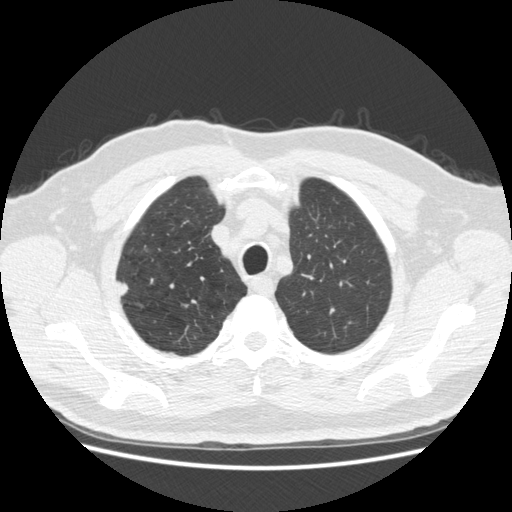
Axial chest CT slice 385 of 465 (counted from the lowest slice); tube voltage 120 kVp, convolution kernel STANDARD; slices 1.25 mm thick, image width 360 mm.
Pulmonary nodule outlined by all four readers; box left=115, top=280, right=130, bottom=297 (the union of the readers' outlines on this slice); median longest diameter on this slice 12.4 mm (readers' outlines 10.1–12.6 mm). Median ratings and the readers' spread, for the whole nodule: texture 5/5 (solid) from all four readers; median margin 5/5 (circumscribed) (readers ranged 4/5 to 5/5 (circumscribed)); sphericity 3.5/5 at the median of four readers, spread 3/5 (ovoid) to 5/5 (round); calcification absent from all four readers; internal structure soft tissue from all four readers; subtlety 5/5 at the median of four readers, spread 4–5; median malignancy likelihood 4/5 (readers ranged 2–5). Scale key (1–5): texture non-solid→solid, margin indistinct→circumscribed, sphericity linear→round, subtlety extremely subtle→obvious, malignancy likelihood highly unlikely→highly suspicious of cancer. Box edges are in pixels from the top-left corner of the image.